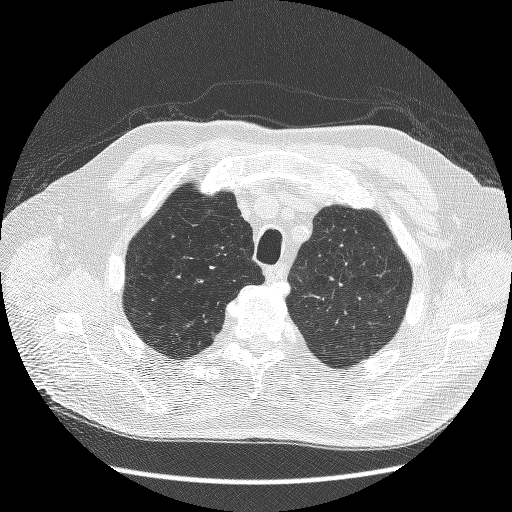
Axial chest CT slice 195 of 241 (counted from the lowest slice); 1.25 mm thick, image width 360 mm. Pulmonary nodule outlined by one of the four readers; box left=212, top=332, right=217, bottom=338 (that reader's outline on this slice); longest diameter on this slice 5.0 mm. Ratings by that reader, for the whole nodule: texture 5/5 (solid); margin 5/5 (circumscribed); sphericity 4/5; calcification absent; internal structure soft tissue; subtlety 4/5; malignancy likelihood 2/5. Scale key (1–5): texture non-solid→solid, margin indistinct→circumscribed, sphericity linear→round, subtlety extremely subtle→obvious, malignancy likelihood highly unlikely→highly suspicious of cancer. Box edges are in pixels from the top-left corner of the image.
Scan settings: 120 kVp, BONE reconstruction kernel.